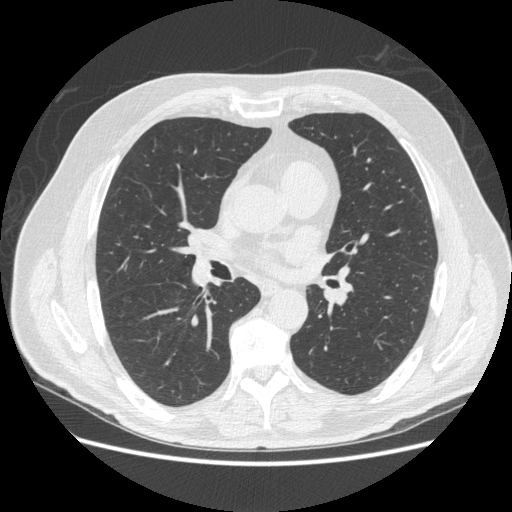
Axial chest CT slice 263 of 503 (counted from the lowest slice); 1.25 mm thick, image width 380 mm. Pulmonary nodule, outlined by three of the four readers. Box on this slice left=122, top=295, right=132, bottom=305, the union of the readers' outlines on this slice; longest diameter on this slice 7.5 mm on average over the three outlines (6.3–8.5 mm). The readers' prevailing ratings and who disagreed, for the whole nodule: most readers (two of three) put texture at 1/5 (non-solid), others 4/5 (one); most readers (two of three) put margin at 2/5, others 4/5 (one); most readers (two of three) put sphericity at 4/5, others 3/5 (ovoid) (one); calcification absent, all three readers agreeing; internal structure soft tissue from all three readers; subtlety split among the readers: 1/5 (one), 2/5 (one), 4/5 (one); malignancy likelihood 3/5 by two of three readers; the rest gave 4/5 (one). Scale key (1–5): texture non-solid→solid, margin indistinct→circumscribed, sphericity linear→round, subtlety extremely subtle→obvious, malignancy likelihood highly unlikely→highly suspicious of cancer. Box edges are in pixels from the top-left corner of the image.
Acquired at 120 kVp and reconstructed with the STANDARD kernel.